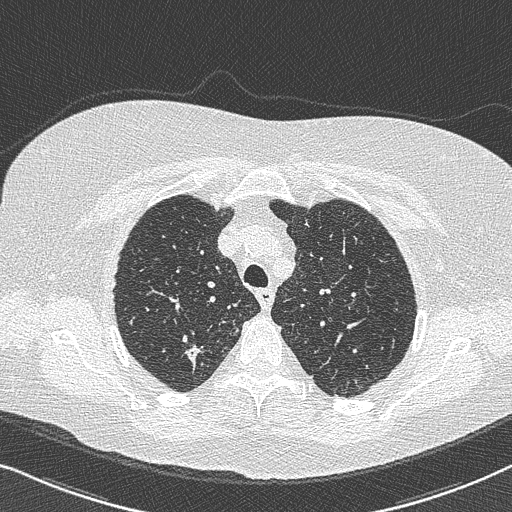
Axial chest CT slice 580 of 733 (counted from the lowest slice); tube voltage 120 kVp, convolution kernel B50f; slices 0.60 mm thick, image width 326 mm.
Pulmonary nodule, outlined by all four readers. Box on this slice left=181, top=344, right=201, bottom=369, the union of the readers' outlines on this slice; median longest diameter on this slice 14.1 mm (readers' outlines 11.5–15.5 mm). Ratings, median across the readers with their spread, for the whole nodule: texture 5/5 (solid) at the median of four readers, spread 4/5 to 5/5 (solid); margin 3/5 at the median of four readers, spread 1/5 (indistinct) to 4/5; sphericity 3/5 (ovoid) at the median of four readers, spread 2/5 to 5/5 (round); calcification absent, all four readers agreeing; internal structure soft tissue, all four readers agreeing; subtlety 5/5 at the median of four readers, spread 4–5; median malignancy likelihood 4/5 (readers ranged 4–5). Scale key (1–5): texture non-solid→solid, margin indistinct→circumscribed, sphericity linear→round, subtlety extremely subtle→obvious, malignancy likelihood highly unlikely→highly suspicious of cancer. Box edges are in pixels from the top-left corner of the image.